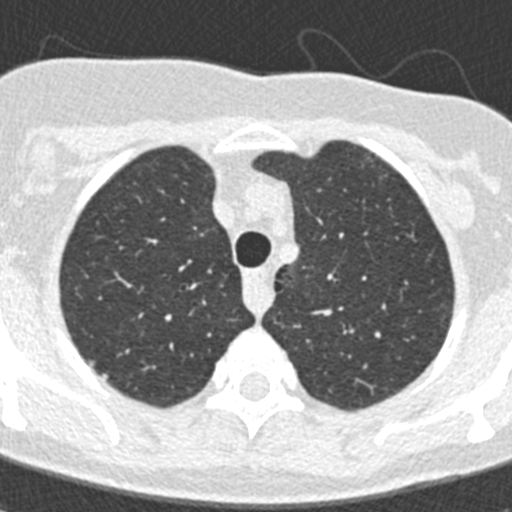
This is axial slice 317 of 376 (slice 1 is the lowest) of a chest CT; the image is 236 mm wide and the slice is 0.75 mm thick. Two pulmonary nodules on this slice, listed from the image's left to its right. (1) Pulmonary nodule outlined by one of the four readers; box left=90, top=359, right=96, bottom=366 (that reader's outline on this slice); longest diameter on this slice 3.7 mm. Ratings by that reader, for the whole nodule: texture 5/5 (solid); margin 3/5; sphericity 3/5 (ovoid); calcification absent; internal structure soft tissue; subtlety 5/5; malignancy likelihood 3/5. (2) Pulmonary nodule, outlined by one of the four readers. Box on this slice left=101, top=373, right=109, bottom=381, that reader's outline on this slice; longest diameter on this slice 3.9 mm. That reader's ratings, for the whole nodule: texture 5/5 (solid); margin 4/5; sphericity 3/5 (ovoid); calcification absent; internal structure soft tissue; subtlety 5/5; malignancy likelihood 3/5. Scale key (1–5): texture non-solid→solid, margin indistinct→circumscribed, sphericity linear→round, subtlety extremely subtle→obvious, malignancy likelihood highly unlikely→highly suspicious of cancer. Box edges are in pixels from the top-left corner of the image.
Acquired at 120 kVp and reconstructed with the B30f kernel.